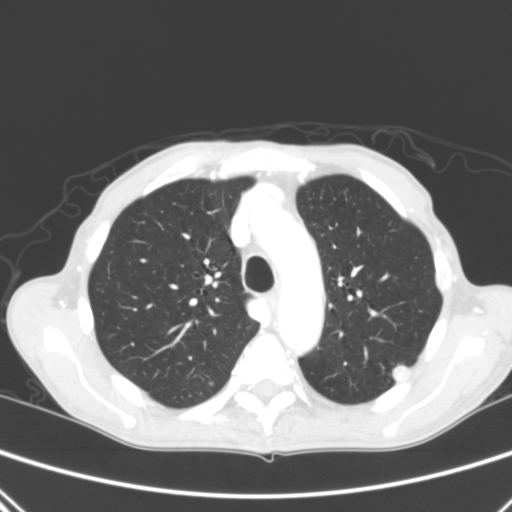
Chest CT, axial plane, 120 kVp, kernel B. Slice 211/290 from the bottom of the scan; thickness 2.00 mm; image width 327 mm.
Pulmonary nodule at left=392, top=364, right=410, bottom=383 (box = the union of the readers' outlines on this slice), outlined by all four readers; the four outlines give a longest diameter on this slice between 10.9 and 13.4 mm. The readers' ratings, as ranges where they differ, for the whole nodule: texture from 4/5 to 5/5 (solid) across the four readers; margin from 4/5 to 5/5 (circumscribed) across the four readers; sphericity from 3/5 (ovoid) to 5/5 (round) across the four readers; calcification: absent (three), laminated calcification (one); internal structure soft tissue, all four readers agreeing; subtlety rated between 4 and 5 out of 5 by the four readers; malignancy likelihood from 2/5 to 5/5 across the four readers. Scale key (1–5): texture non-solid→solid, margin indistinct→circumscribed, sphericity linear→round, subtlety extremely subtle→obvious, malignancy likelihood highly unlikely→highly suspicious of cancer. Box edges are in pixels from the top-left corner of the image.